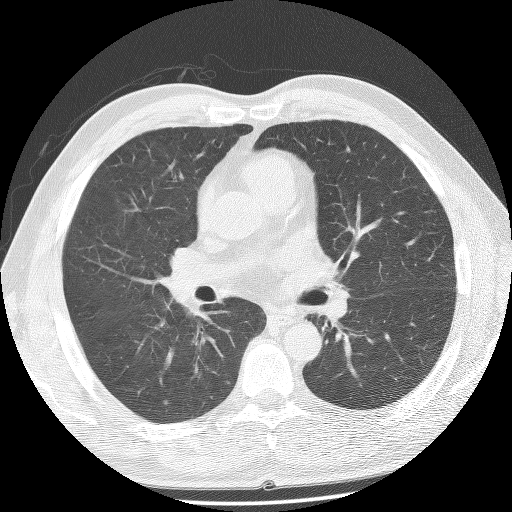
One axial slice (78 of 132, counting up from the lowest) of a chest CT acquired at 140 kVp with the BONE kernel; the image is 360 mm wide and the slice is 2.50 mm thick.
Pulmonary nodule at left=164, top=401, right=167, bottom=404 (box = that reader's outline on this slice), outlined by one of the four readers; longest diameter on this slice 3.0 mm. Ratings by that reader, for the whole nodule: texture 2/5; margin 2/5; sphericity 4/5; calcification absent; internal structure soft tissue; subtlety 4/5; malignancy likelihood 3/5. Scale key (1–5): texture non-solid→solid, margin indistinct→circumscribed, sphericity linear→round, subtlety extremely subtle→obvious, malignancy likelihood highly unlikely→highly suspicious of cancer. Box edges are in pixels from the top-left corner of the image.